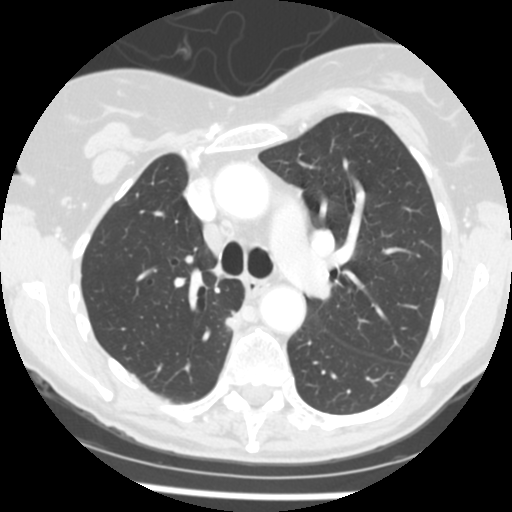
Chest CT, axial plane, 120 kVp, kernel STANDARD. Slice 161/245 from the bottom of the scan; thickness 2.50 mm; image width 280 mm.
Pulmonary nodule outlined by all four readers; box left=223, top=310, right=241, bottom=331 (the union of the readers' outlines on this slice); longest diameter on this slice 10.1 mm on average over the four outlines (8.5–11.5 mm). The readers' prevailing ratings and who disagreed, for the whole nodule: texture 5/5 (solid), all four readers agreeing; margin 4/5 by two of four readers; the rest gave 3/5 (one), 5/5 (circumscribed) (one); sphericity split among the readers: 2/5 (one), 3/5 (ovoid) (one), 4/5 (one), 5/5 (round) (one); calcification absent, all four readers agreeing; internal structure soft tissue from all four readers; most readers (three of four) put subtlety at 4/5, others 5/5 (one); malignancy likelihood 4/5 by two of four readers; the rest gave 3/5 (one), 5/5 (one). Scale key (1–5): texture non-solid→solid, margin indistinct→circumscribed, sphericity linear→round, subtlety extremely subtle→obvious, malignancy likelihood highly unlikely→highly suspicious of cancer. Box edges are in pixels from the top-left corner of the image.